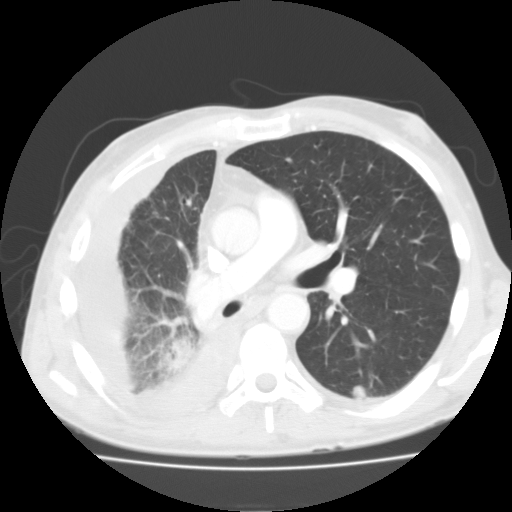
This is axial slice 69 of 118 (slice 1 is the lowest) of a chest CT; the image is 361 mm wide and the slice is 3.00 mm thick. Pulmonary nodule at left=352, top=385, right=367, bottom=400 (box = the union of the readers' outlines on this slice), outlined by all four readers; median longest diameter on this slice 10.8 mm (readers' outlines 9.6–12.0 mm). Ratings, median across the readers with their spread, for the whole nodule: texture 5/5 (solid) at the median of four readers, spread 4/5 to 5/5 (solid); median margin 5/5 (circumscribed) (readers ranged 3/5 to 5/5 (circumscribed)); sphericity 5/5 (round), all four readers agreeing; calcification absent from all four readers; internal structure soft tissue, all four readers agreeing; subtlety 4.5/5 at the median of four readers, spread 4–5; malignancy likelihood 3/5 at the median of four readers, spread 3–5. Scale key (1–5): texture non-solid→solid, margin indistinct→circumscribed, sphericity linear→round, subtlety extremely subtle→obvious, malignancy likelihood highly unlikely→highly suspicious of cancer. Box edges are in pixels from the top-left corner of the image.
Scan settings: 135 kVp, FC01 reconstruction kernel.